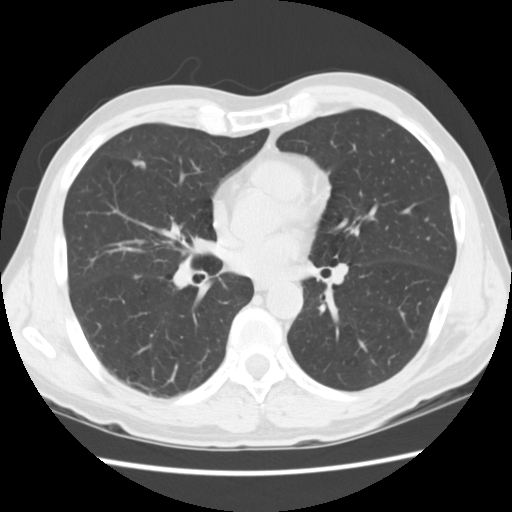
Axial chest CT slice 76 of 161 (counted from the lowest slice); tube voltage 120 kVp, convolution kernel STANDARD; slices 2.50 mm thick, image width 340 mm.
Pulmonary nodule at left=129, top=158, right=147, bottom=170 (box = the union of the readers' outlines on this slice), outlined by all four readers; longest diameter on this slice 11.2 mm on average over the four outlines (10.1–12.8 mm). Ratings, by the readers' most common answer with dissent counted, for the whole nodule: texture 5/5 (solid) from all four readers; margin 4/5 by three of four readers; the rest gave 5/5 (circumscribed) (one); sphericity split among the readers: 2/5 (one), 3/5 (ovoid) (one), 4/5 (one), 5/5 (round) (one); calcification absent, all four readers agreeing; internal structure soft tissue from all four readers; subtlety 4/5 by two of four readers; the rest gave 3/5 (one), 5/5 (one); malignancy likelihood 3/5 by two of four readers; the rest gave 2/5 (one), 4/5 (one). Scale key (1–5): texture non-solid→solid, margin indistinct→circumscribed, sphericity linear→round, subtlety extremely subtle→obvious, malignancy likelihood highly unlikely→highly suspicious of cancer. Box edges are in pixels from the top-left corner of the image.